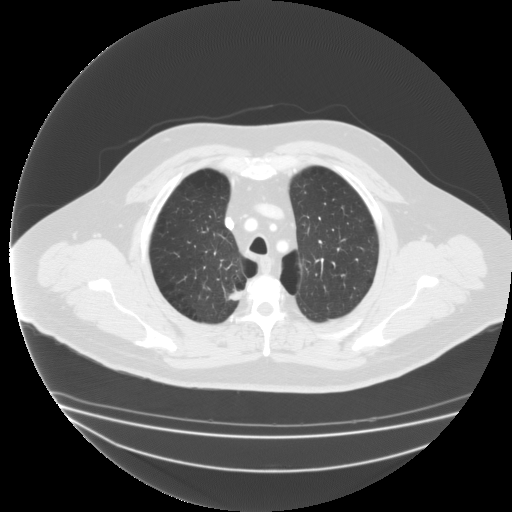
Slice 152/183 of a chest CT, counting up from the lowest; image width 484 mm, slice thickness 2.00 mm. Pulmonary nodule, outlined by three of the four readers. Box on this slice left=228, top=289, right=243, bottom=300, the union of the readers' outlines on this slice; longest diameter on this slice 14.1 mm on average over the three outlines (12.3–16.5 mm). The readers' prevailing ratings and who disagreed, for the whole nodule: texture 5/5 (solid) from all three readers; margin 3/5 by two of three readers; the rest gave 4/5 (one); sphericity 4/5 from all three readers; calcification absent, all three readers agreeing; internal structure soft tissue, all three readers agreeing; subtlety 5/5 by two of three readers; the rest gave 4/5 (one); malignancy likelihood 4/5 from all three readers. Scale key (1–5): texture non-solid→solid, margin indistinct→circumscribed, sphericity linear→round, subtlety extremely subtle→obvious, malignancy likelihood highly unlikely→highly suspicious of cancer. Box edges are in pixels from the top-left corner of the image.
Scan settings: 135 kVp, FC03 reconstruction kernel.